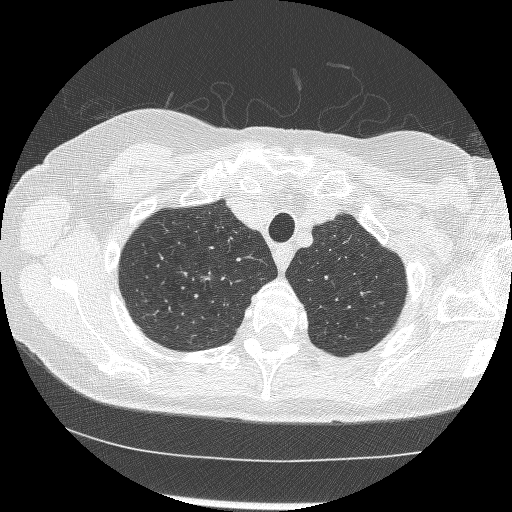
Axial slice 211 of 246 of a chest CT (slice 1 is the lowest), reconstructed with the BONE kernel at 120 kVp; 1.25 mm slice thickness and 300 mm image width.
Pulmonary nodule outlined by all four readers; box left=200, top=271, right=212, bottom=281 (the union of the readers' outlines on this slice); longest diameter on this slice 6.2 mm on average over the four outlines (3.9–7.6 mm). Ratings, by the readers' most common answer with dissent counted, for the whole nodule: texture 5/5 (solid) by two of four readers; the rest gave 3/5 (part-solid) (one), 4/5 (one); margin 3/5 by two of four readers; the rest gave 1/5 (indistinct) (one), 2/5 (one); most readers (three of four) put sphericity at 2/5, others 3/5 (ovoid) (one); calcification absent, all four readers agreeing; internal structure soft tissue from all four readers; subtlety 3/5 by two of four readers; the rest gave 4/5 (one), 5/5 (one); malignancy likelihood 4/5 by two of four readers; the rest gave 3/5 (one), 5/5 (one). Scale key (1–5): texture non-solid→solid, margin indistinct→circumscribed, sphericity linear→round, subtlety extremely subtle→obvious, malignancy likelihood highly unlikely→highly suspicious of cancer. Box edges are in pixels from the top-left corner of the image.